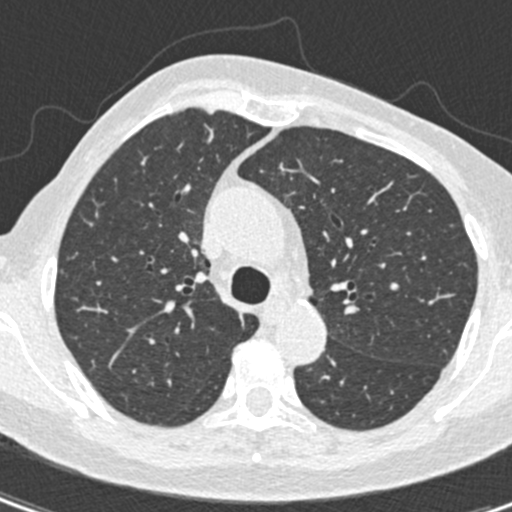
Chest CT, axial plane, 120 kVp, kernel B30f. Slice 291/408 from the bottom of the scan; thickness 0.75 mm; image width 272 mm.
Pulmonary nodule outlined by one of the four readers; box left=60, top=270, right=64, bottom=275 (that reader's outline on this slice); longest diameter on this slice 3.1 mm. That reader's ratings, for the whole nodule: texture 5/5 (solid); margin 5/5 (circumscribed); sphericity 5/5 (round); calcification absent; internal structure soft tissue; subtlety 5/5; malignancy likelihood 3/5. Scale key (1–5): texture non-solid→solid, margin indistinct→circumscribed, sphericity linear→round, subtlety extremely subtle→obvious, malignancy likelihood highly unlikely→highly suspicious of cancer. Box edges are in pixels from the top-left corner of the image.